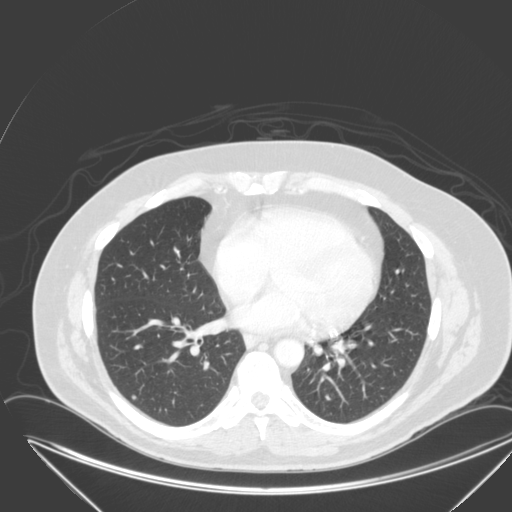
Axial chest CT slice 135 of 315 (counted from the lowest slice); 2.00 mm thick, image width 425 mm. Pulmonary nodule at left=131, top=395, right=137, bottom=400 (box = the union of the readers' outlines on this slice), outlined by all four readers; the four outlines give a longest diameter on this slice between 4.5 and 6.0 mm. Ratings across the readers, for the whole nodule: texture from 4/5 to 5/5 (solid) across the four readers; margin from 4/5 to 5/5 (circumscribed) across the four readers; sphericity from 4/5 to 5/5 (round) across the four readers; calcification absent from all four readers; internal structure soft tissue, all four readers agreeing; subtlety rated between 2 and 5 out of 5 by the four readers; malignancy likelihood rated between 2 and 3 out of 5 by the four readers. Scale key (1–5): texture non-solid→solid, margin indistinct→circumscribed, sphericity linear→round, subtlety extremely subtle→obvious, malignancy likelihood highly unlikely→highly suspicious of cancer. Box edges are in pixels from the top-left corner of the image.
Scan settings: 120 kVp, B reconstruction kernel.